One axial slice (300 of 481, counting up from the lowest) of a chest CT acquired at 120 kVp with the STANDARD kernel; the image is 340 mm wide and the slice is 1.25 mm thick.
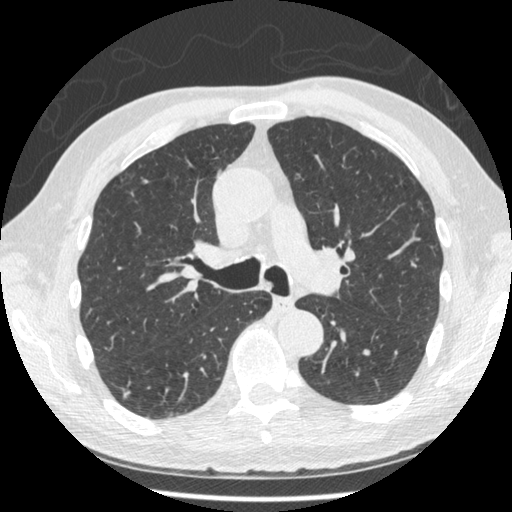
Pulmonary nodule at left=121, top=391, right=131, bottom=399 (box = that reader's outline on this slice), outlined by one of the four readers; longest diameter on this slice 7.4 mm. Ratings by that reader, for the whole nodule: texture 5/5 (solid); margin 5/5 (circumscribed); sphericity 3/5 (ovoid); calcification absent; internal structure soft tissue; subtlety 4/5; malignancy likelihood 3/5. Scale key (1–5): texture non-solid→solid, margin indistinct→circumscribed, sphericity linear→round, subtlety extremely subtle→obvious, malignancy likelihood highly unlikely→highly suspicious of cancer. Box edges are in pixels from the top-left corner of the image.